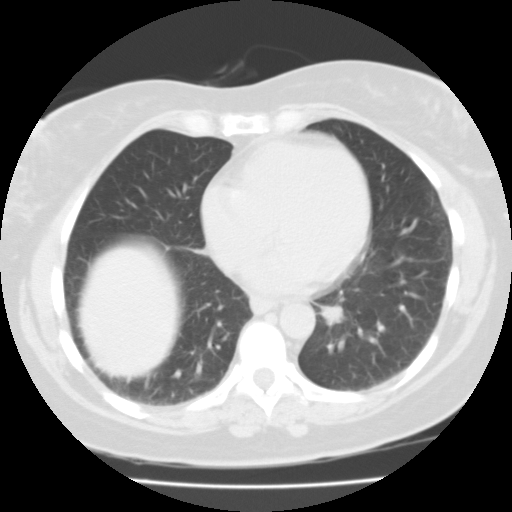
Chest CT, axial plane, 135 kVp, kernel FC01. Slice 28/87 from the bottom of the scan; thickness 3.00 mm; image width 333 mm.
Pulmonary nodule outlined by all four readers; box left=307, top=298, right=348, bottom=326 (the union of the readers' outlines on this slice); median longest diameter on this slice 19.8 mm (readers' outlines 16.8–27.1 mm). Ratings, median across the readers with their spread, for the whole nodule: texture 5/5 (solid) at the median of four readers, spread 4/5 to 5/5 (solid); margin 3.5/5 at the median of four readers, spread 2/5 to 4/5; sphericity 4/5, all four readers agreeing; calcification absent, all four readers agreeing; internal structure soft tissue from all four readers; median subtlety 4.5/5 (readers ranged 4–5); median malignancy likelihood 3.5/5 (readers ranged 3–5). Scale key (1–5): texture non-solid→solid, margin indistinct→circumscribed, sphericity linear→round, subtlety extremely subtle→obvious, malignancy likelihood highly unlikely→highly suspicious of cancer. Box edges are in pixels from the top-left corner of the image.